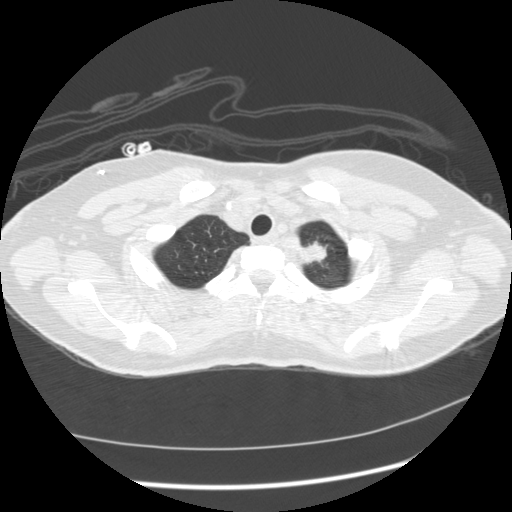
Axial slice 182 of 209 of a chest CT (slice 1 is the lowest), reconstructed with the STANDARD kernel at 120 kVp; 1.25 mm slice thickness and 355 mm image width.
Pulmonary nodule outlined by all four readers; box left=300, top=240, right=329, bottom=267 (the union of the readers' outlines on this slice); longest diameter on this slice 21.3 mm on average over the four outlines (20.2–23.7 mm). Ratings, by the readers' most common answer with dissent counted, for the whole nodule: most readers (three of four) put texture at 4/5, others 5/5 (solid) (one); margin split among the readers: 3/5 (two), 4/5 (two); sphericity split among the readers: 2/5 (one), 3/5 (ovoid) (one), 4/5 (one), 5/5 (round) (one); calcification absent from all four readers; internal structure soft tissue from all four readers; subtlety 5/5 from all four readers; malignancy likelihood 5/5 by two of four readers; the rest gave 3/5 (one), 4/5 (one). Scale key (1–5): texture non-solid→solid, margin indistinct→circumscribed, sphericity linear→round, subtlety extremely subtle→obvious, malignancy likelihood highly unlikely→highly suspicious of cancer. Box edges are in pixels from the top-left corner of the image.